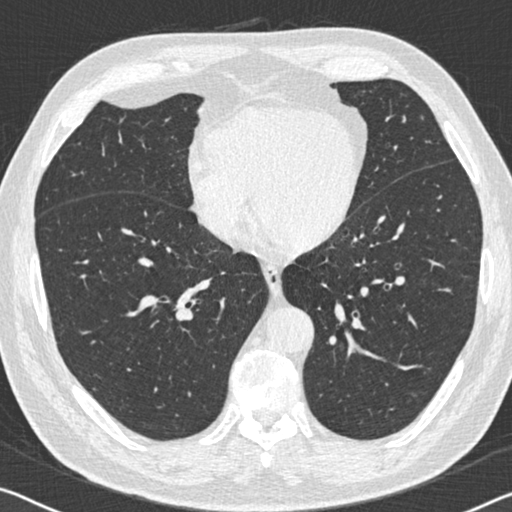
Axial slice 237 of 536 of a chest CT (slice 1 is the lowest), reconstructed with the B30f kernel at 120 kVp; 0.75 mm slice thickness and 336 mm image width.
Pulmonary nodule at left=403, top=115, right=405, bottom=122 (box = that reader's outline on this slice), outlined by one of the four readers; longest diameter on this slice 4.8 mm. That reader's ratings, for the whole nodule: texture 5/5 (solid); margin 4/5; sphericity 3/5 (ovoid); calcification absent; internal structure soft tissue; subtlety 4/5; malignancy likelihood 2/5. Scale key (1–5): texture non-solid→solid, margin indistinct→circumscribed, sphericity linear→round, subtlety extremely subtle→obvious, malignancy likelihood highly unlikely→highly suspicious of cancer. Box edges are in pixels from the top-left corner of the image.